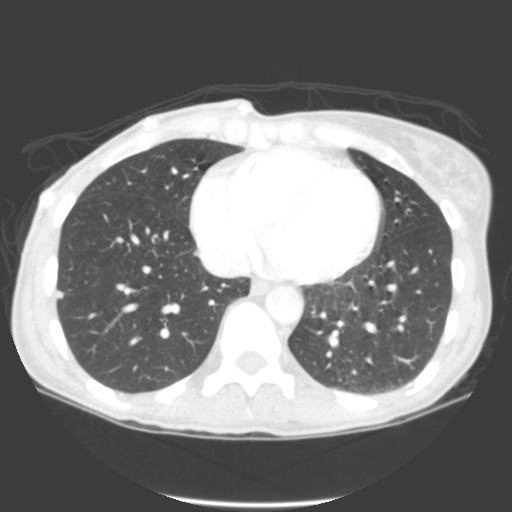
Chest CT, axial plane, 120 kVp, kernel B. Slice 95/325 from the bottom of the scan; thickness 2.00 mm; image width 313 mm.
Pulmonary nodule outlined by all four readers; box left=55, top=290, right=64, bottom=299 (the union of the readers' outlines on this slice); median longest diameter on this slice 6.4 mm (readers' outlines 5.8–6.6 mm). Median ratings and the readers' spread, for the whole nodule: median texture 5/5 (solid) (readers ranged 4/5 to 5/5 (solid)); median margin 4/5 (readers ranged 3/5 to 5/5 (circumscribed)); median sphericity 4/5 (readers ranged 3/5 (ovoid) to 4/5); calcification absent, all four readers agreeing; internal structure soft tissue, all four readers agreeing; median subtlety 5/5 (readers ranged 4–5); median malignancy likelihood 2.5/5 (readers ranged 2–4). Scale key (1–5): texture non-solid→solid, margin indistinct→circumscribed, sphericity linear→round, subtlety extremely subtle→obvious, malignancy likelihood highly unlikely→highly suspicious of cancer. Box edges are in pixels from the top-left corner of the image.